Chest CT, axial plane, 120 kVp, kernel STANDARD. Slice 83/143 from the bottom of the scan; thickness 2.50 mm; image width 440 mm.
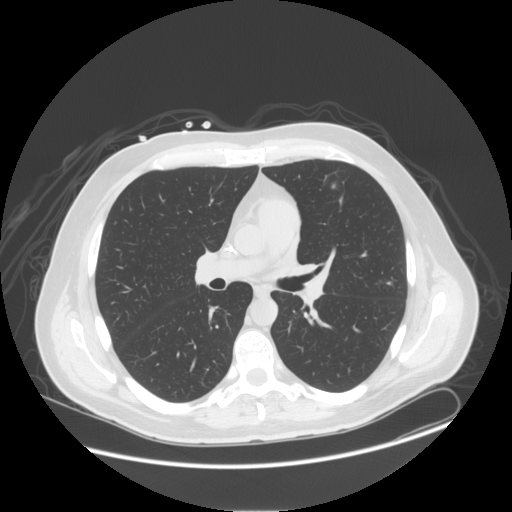
Pulmonary nodule outlined by one of the four readers; box left=331, top=183, right=336, bottom=189 (that reader's outline on this slice); longest diameter on this slice 5.8 mm. Ratings by that reader, for the whole nodule: texture 5/5 (solid); margin 3/5; sphericity 5/5 (round); calcification absent; internal structure soft tissue; subtlety 3/5; malignancy likelihood 3/5. Scale key (1–5): texture non-solid→solid, margin indistinct→circumscribed, sphericity linear→round, subtlety extremely subtle→obvious, malignancy likelihood highly unlikely→highly suspicious of cancer. Box edges are in pixels from the top-left corner of the image.